Axial chest CT slice 225 of 290 (counted from the lowest slice); tube voltage 120 kVp, convolution kernel D; slices 1.00 mm thick, image width 313 mm.
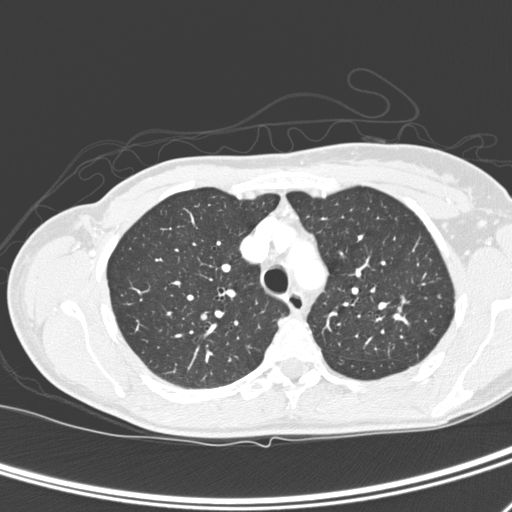
Two pulmonary nodules are outlined on this slice; from the image's left to its right: (1) Pulmonary nodule outlined by all four readers; box left=201, top=312, right=208, bottom=320 (the union of the readers' outlines on this slice); median longest diameter on this slice 5.0 mm (readers' outlines 4.4–5.3 mm). Median ratings and the readers' spread, for the whole nodule: texture 5/5 (solid), all four readers agreeing; margin 5/5 (circumscribed) from all four readers; sphericity 5/5 (round), all four readers agreeing; calcification absent from all four readers; internal structure soft tissue, all four readers agreeing; median subtlety 3/5 (readers ranged 2–5); malignancy likelihood 2.5/5 at the median of four readers, spread 1–4. (2) Pulmonary nodule, outlined by one of the four readers. Box on this slice left=398, top=307, right=401, bottom=314, that reader's outline on this slice; longest diameter on this slice 4.5 mm. That reader's ratings, for the whole nodule: texture 5/5 (solid); margin 5/5 (circumscribed); sphericity 3/5 (ovoid); calcification absent; internal structure soft tissue; subtlety 3/5; malignancy likelihood 3/5. Scale key (1–5): texture non-solid→solid, margin indistinct→circumscribed, sphericity linear→round, subtlety extremely subtle→obvious, malignancy likelihood highly unlikely→highly suspicious of cancer. Box edges are in pixels from the top-left corner of the image.